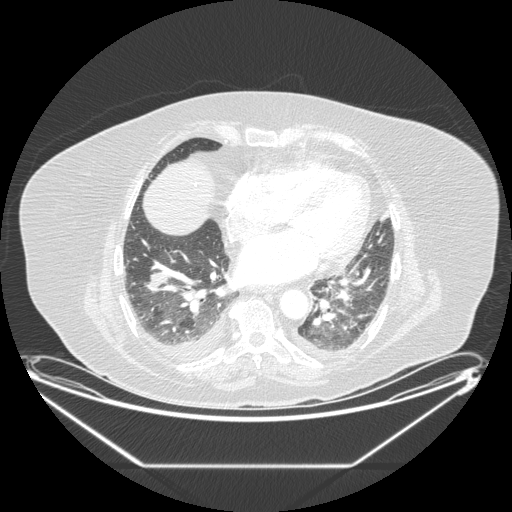
This is axial slice 72 of 206 (slice 1 is the lowest) of a chest CT; the image is 460 mm wide and the slice is 1.25 mm thick. Pulmonary nodule at left=148, top=271, right=170, bottom=288 (box = the union of the readers' outlines on this slice), outlined by all four readers; median longest diameter on this slice 19.6 mm (readers' outlines 17.4–19.7 mm). Ratings, median across the readers with their spread, for the whole nodule: median texture 5/5 (solid) (readers ranged 4/5 to 5/5 (solid)); margin 4/5, all four readers agreeing; sphericity 3/5 (ovoid) at the median of four readers, spread 3/5 (ovoid) to 5/5 (round); calcification absent, all four readers agreeing; internal structure soft tissue from all four readers; subtlety 5/5 at the median of four readers, spread 4–5; median malignancy likelihood 4.5/5 (readers ranged 3–5). Scale key (1–5): texture non-solid→solid, margin indistinct→circumscribed, sphericity linear→round, subtlety extremely subtle→obvious, malignancy likelihood highly unlikely→highly suspicious of cancer. Box edges are in pixels from the top-left corner of the image.
Tube voltage 120 kVp; convolution kernel STANDARD.